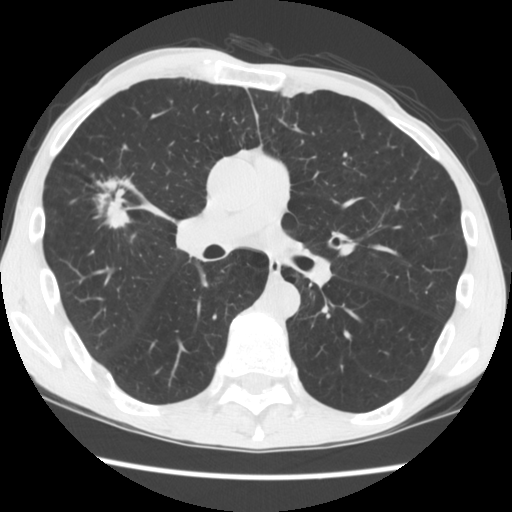
Axial slice 97 of 181 of a chest CT (slice 1 is the lowest), reconstructed with the STANDARD kernel at 120 kVp; 2.50 mm slice thickness and 330 mm image width.
Pulmonary nodule at left=87, top=173, right=134, bottom=235 (box = the union of the readers' outlines on this slice), outlined by all four readers; longest diameter on this slice 33.3–44.1 mm across the four outlines. Ratings across the readers, for the whole nodule: texture from 4/5 to 5/5 (solid) across the four readers; margin from 2/5 to 4/5 across the four readers; sphericity from 2/5 to 5/5 (round) across the four readers; calcification absent, all four readers agreeing; internal structure soft tissue, all four readers agreeing; subtlety 5/5, all four readers agreeing; malignancy likelihood 5/5 from all four readers. Scale key (1–5): texture non-solid→solid, margin indistinct→circumscribed, sphericity linear→round, subtlety extremely subtle→obvious, malignancy likelihood highly unlikely→highly suspicious of cancer. Box edges are in pixels from the top-left corner of the image.